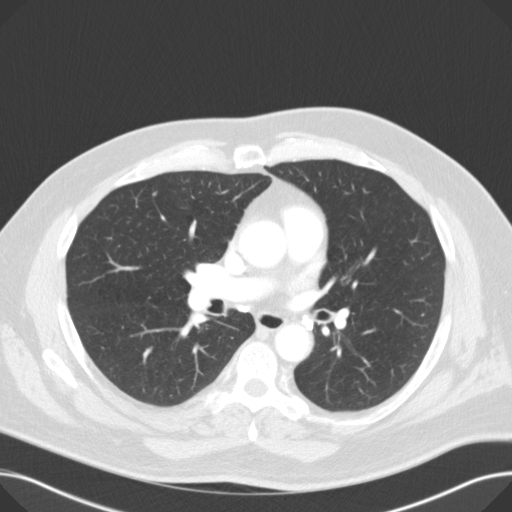
One axial slice (73 of 125, counting up from the lowest) of a chest CT acquired at 120 kVp with the B31f kernel; the image is 374 mm wide and the slice is 3.00 mm thick.
This slice carries no reader outline of a nodule 3 mm or larger.